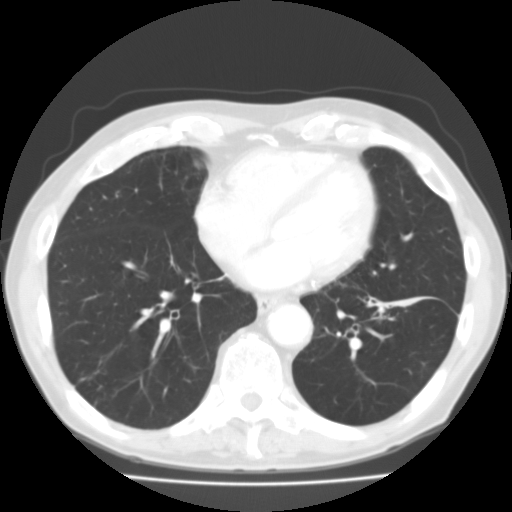
Axial chest CT slice 52 of 129 (counted from the lowest slice); 3.00 mm thick, image width 339 mm. Pulmonary nodule at left=80, top=373, right=95, bottom=382 (box = the one reader's outline on this slice), outlined by two of the four readers, one of them on this slice; longest diameter on this slice 11.6 mm. Ratings, median across the readers with their spread, for the whole nodule: median texture 3.5/5 (readers ranged 3/5 (part-solid) to 4/5); margin 2.5/5 at the median of two readers, spread 1/5 (indistinct) to 4/5; sphericity 4/5 at the median of two readers, spread 3/5 (ovoid) to 5/5 (round); calcification absent from both readers; internal structure soft tissue from both readers; subtlety 5/5 from both readers; median malignancy likelihood 3.5/5 (readers ranged 3–4). Scale key (1–5): texture non-solid→solid, margin indistinct→circumscribed, sphericity linear→round, subtlety extremely subtle→obvious, malignancy likelihood highly unlikely→highly suspicious of cancer. Box edges are in pixels from the top-left corner of the image.
Acquired at 135 kVp and reconstructed with the FC01 kernel.